One axial slice (66 of 252, counting up from the lowest) of a chest CT acquired at 120 kVp with the BONE kernel; the image is 360 mm wide and the slice is 1.25 mm thick.
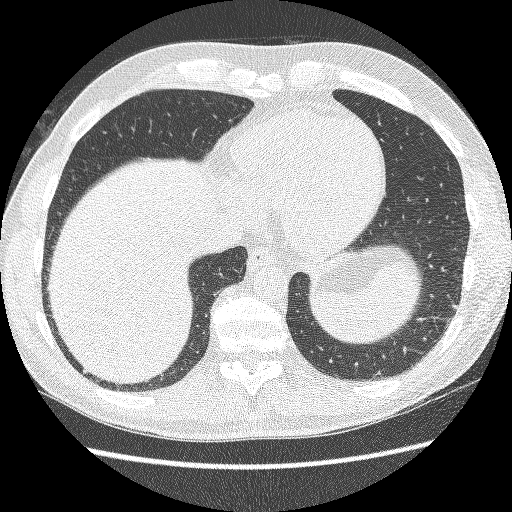
Pulmonary nodule outlined by two of the four readers; box left=451, top=304, right=458, bottom=309 (the union of the readers' outlines on this slice); median longest diameter on this slice 4.6 mm (readers' outlines 4.1–5.1 mm). Ratings, median across the readers with their spread, for the whole nodule: texture 5/5 (solid), both readers agreeing; margin 4.5/5 at the median of two readers, spread 4/5 to 5/5 (circumscribed); sphericity 4/5, both readers agreeing; calcification absent, both readers agreeing; internal structure soft tissue from both readers; subtlety 3/5 at the median of two readers, spread 2–4; malignancy likelihood 2.5/5 at the median of two readers, spread 2–3. Scale key (1–5): texture non-solid→solid, margin indistinct→circumscribed, sphericity linear→round, subtlety extremely subtle→obvious, malignancy likelihood highly unlikely→highly suspicious of cancer. Box edges are in pixels from the top-left corner of the image.